Axial slice 343 of 481 of a chest CT (slice 1 is the lowest), reconstructed with the STANDARD kernel at 120 kVp; 1.25 mm slice thickness and 360 mm image width.
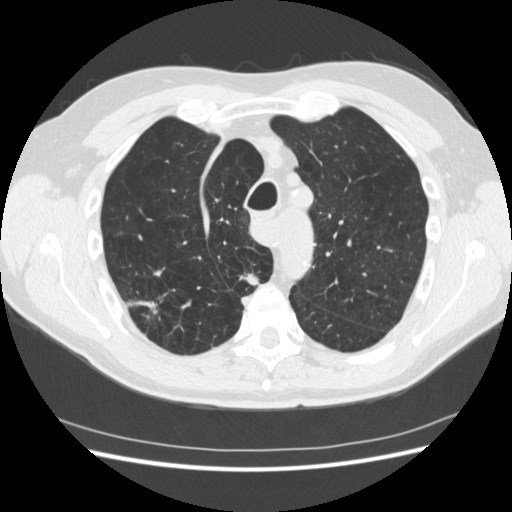
Two pulmonary nodules are outlined on this slice; from the image's left to its right: (1) Pulmonary nodule, outlined by all four readers. Box on this slice left=126, top=293, right=169, bottom=316, the union of the readers' outlines on this slice; longest diameter on this slice 20.6 mm on average over the four outlines (8.2–31.4 mm). Ratings, by the readers' most common answer with dissent counted, for the whole nodule: texture 5/5 (solid) by three of four readers; the rest gave 4/5 (one); margin split among the readers: 1/5 (indistinct) (one), 2/5 (one), 3/5 (one), 4/5 (one); sphericity split among the readers: 2/5 (one), 3/5 (ovoid) (one), 4/5 (one), 5/5 (round) (one); calcification absent from all four readers; internal structure soft tissue, all four readers agreeing; subtlety 5/5, all four readers agreeing; most readers (three of four) put malignancy likelihood at 5/5, others 4/5 (one). (2) Pulmonary nodule at left=238, top=272, right=260, bottom=287 (box = the union of the readers' outlines on this slice), outlined by three of the four readers; median longest diameter on this slice 12.0 mm (readers' outlines 8.9–15.9 mm). Ratings, median across the readers with their spread, for the whole nodule: texture 5/5 (solid), all three readers agreeing; median margin 4/5 (readers ranged 1/5 (indistinct) to 4/5); median sphericity 3/5 (ovoid) (readers ranged 2/5 to 3/5 (ovoid)); calcification absent from all three readers; internal structure soft tissue from all three readers; median subtlety 5/5 (readers ranged 4–5); median malignancy likelihood 5/5 (readers ranged 3–5). Scale key (1–5): texture non-solid→solid, margin indistinct→circumscribed, sphericity linear→round, subtlety extremely subtle→obvious, malignancy likelihood highly unlikely→highly suspicious of cancer. Box edges are in pixels from the top-left corner of the image.